Chest CT, axial plane, 120 kVp, kernel B31f. Slice 92/116 from the bottom of the scan; thickness 3.00 mm; image width 280 mm.
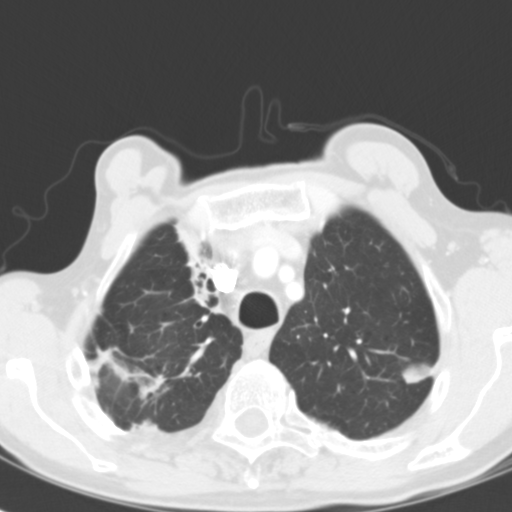
Pulmonary nodule, outlined by all four readers. Box on this slice left=401, top=362, right=433, bottom=385, the union of the readers' outlines on this slice; longest diameter on this slice 16.3–18.8 mm across the four outlines. The readers' ratings, as ranges where they differ, for the whole nodule: texture from 3/5 (part-solid) to 5/5 (solid) across the four readers; margin from 3/5 to 5/5 (circumscribed) across the four readers; sphericity from 3/5 (ovoid) to 4/5 across the four readers; calcification absent, all four readers agreeing; internal structure: soft tissue (three), air (one); subtlety 5/5, all four readers agreeing; malignancy likelihood 2–5/5 (the readers disagree). Scale key (1–5): texture non-solid→solid, margin indistinct→circumscribed, sphericity linear→round, subtlety extremely subtle→obvious, malignancy likelihood highly unlikely→highly suspicious of cancer. Box edges are in pixels from the top-left corner of the image.